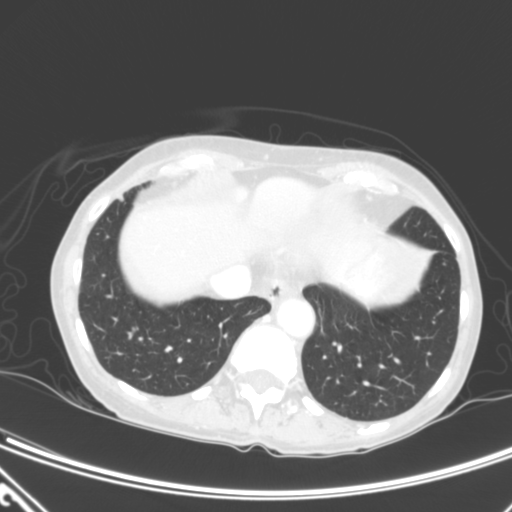
Axial chest CT slice 79 of 320 (counted from the lowest slice); 2.00 mm thick, image width 339 mm. Pulmonary nodule outlined by one of the four readers; box left=118, top=194, right=124, bottom=202 (that reader's outline on this slice); longest diameter on this slice 5.5 mm. That reader's ratings, for the whole nodule: texture 5/5 (solid); margin 4/5; sphericity 2/5; calcification absent; internal structure soft tissue; subtlety 2/5; malignancy likelihood 1/5. Scale key (1–5): texture non-solid→solid, margin indistinct→circumscribed, sphericity linear→round, subtlety extremely subtle→obvious, malignancy likelihood highly unlikely→highly suspicious of cancer. Box edges are in pixels from the top-left corner of the image.
Scan settings: 120 kVp, B reconstruction kernel.